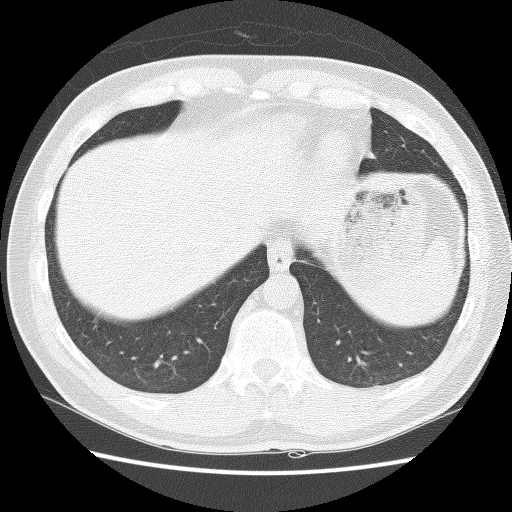
One axial slice (34 of 127, counting up from the lowest) of a chest CT acquired at 140 kVp with the BONE kernel; the image is 340 mm wide and the slice is 2.50 mm thick.
Pulmonary nodule outlined by all four readers, two of them on this slice; box left=93, top=317, right=99, bottom=323 (the union of the readers' outlines on this slice); median longest diameter on this slice 4.3 mm (readers' outlines 3.9–4.8 mm). Ratings, median across the readers with their spread, for the whole nodule: median texture 5/5 (solid) (readers ranged 3/5 (part-solid) to 5/5 (solid)); median margin 3/5 (readers ranged 3/5 to 5/5 (circumscribed)); median sphericity 4/5 (readers ranged 3/5 (ovoid) to 4/5); calcification absent, all four readers agreeing; internal structure soft tissue, all four readers agreeing; median subtlety 3.5/5 (readers ranged 2–5); malignancy likelihood 3/5 from all four readers. Scale key (1–5): texture non-solid→solid, margin indistinct→circumscribed, sphericity linear→round, subtlety extremely subtle→obvious, malignancy likelihood highly unlikely→highly suspicious of cancer. Box edges are in pixels from the top-left corner of the image.